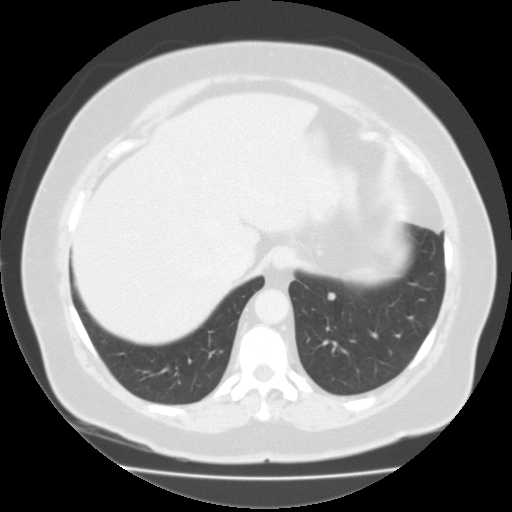
Axial slice 34 of 113 of a chest CT (slice 1 is the lowest), reconstructed with the FC01 kernel at 135 kVp; 3.00 mm slice thickness and 384 mm image width.
Pulmonary nodule outlined by all four readers; box left=327, top=291, right=337, bottom=302 (the union of the readers' outlines on this slice); longest diameter on this slice 7.5–9.0 mm across the four outlines. The readers' ratings, as ranges where they differ, for the whole nodule: texture from 4/5 to 5/5 (solid) across the four readers; margin from 4/5 to 5/5 (circumscribed) across the four readers; sphericity from 4/5 to 5/5 (round) across the four readers; calcification absent from all four readers; internal structure soft tissue, all four readers agreeing; subtlety rated between 3 and 5 out of 5 by the four readers; malignancy likelihood 2–3/5 (the readers disagree). Scale key (1–5): texture non-solid→solid, margin indistinct→circumscribed, sphericity linear→round, subtlety extremely subtle→obvious, malignancy likelihood highly unlikely→highly suspicious of cancer. Box edges are in pixels from the top-left corner of the image.